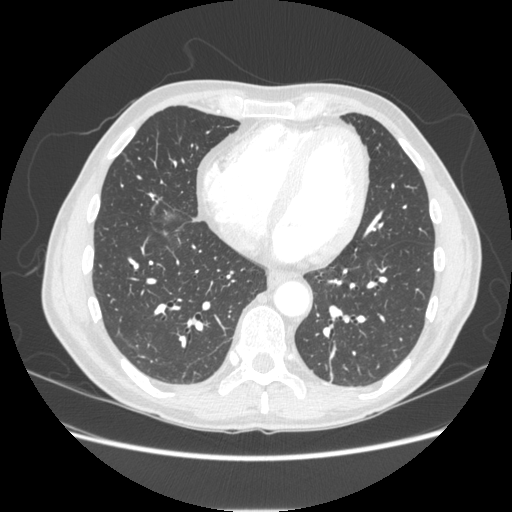
Slice 86/253 of a chest CT, counting up from the lowest; image width 380 mm, slice thickness 1.25 mm. Pulmonary nodule outlined by one of the four readers; box left=343, top=315, right=348, bottom=320 (that reader's outline on this slice); longest diameter on this slice 4.8 mm. That reader's ratings, for the whole nodule: texture 5/5 (solid); margin 5/5 (circumscribed); sphericity 4/5; calcification absent; internal structure soft tissue; subtlety 1/5; malignancy likelihood 2/5. Scale key (1–5): texture non-solid→solid, margin indistinct→circumscribed, sphericity linear→round, subtlety extremely subtle→obvious, malignancy likelihood highly unlikely→highly suspicious of cancer. Box edges are in pixels from the top-left corner of the image.
Acquired at 120 kVp and reconstructed with the STANDARD kernel.